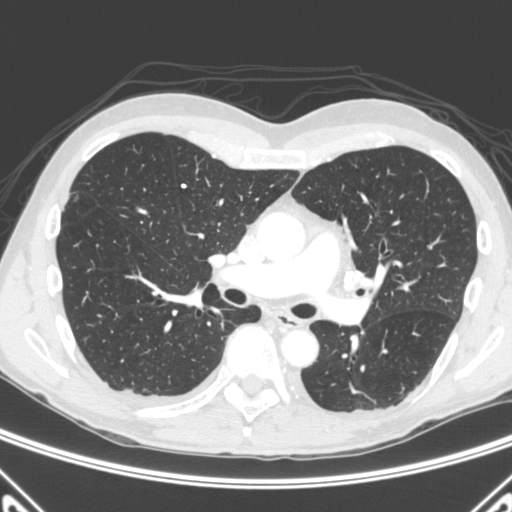
One axial slice (246 of 445, counting up from the lowest) of a chest CT acquired at 120 kVp with the C kernel; the image is 346 mm wide and the slice is 1.50 mm thick.
Pulmonary nodule at left=180, top=183, right=187, bottom=189 (box = the union of the readers' outlines on this slice), outlined by all four readers; longest diameter on this slice 4.5 mm on average over the four outlines (3.9–5.3 mm). Ratings, by the readers' most common answer with dissent counted, for the whole nodule: texture 5/5 (solid) from all four readers; margin 5/5 (circumscribed), all four readers agreeing; sphericity 5/5 (round) by three of four readers; the rest gave 4/5 (one); calcification solid calcification by three of four readers, central calcification (one); internal structure soft tissue from all four readers; subtlety 5/5 by three of four readers; the rest gave 4/5 (one); malignancy likelihood 1/5, all four readers agreeing. Scale key (1–5): texture non-solid→solid, margin indistinct→circumscribed, sphericity linear→round, subtlety extremely subtle→obvious, malignancy likelihood highly unlikely→highly suspicious of cancer. Box edges are in pixels from the top-left corner of the image.